One axial slice (185 of 265, counting up from the lowest) of a chest CT acquired at 120 kVp with the STANDARD kernel; the image is 343 mm wide and the slice is 1.25 mm thick.
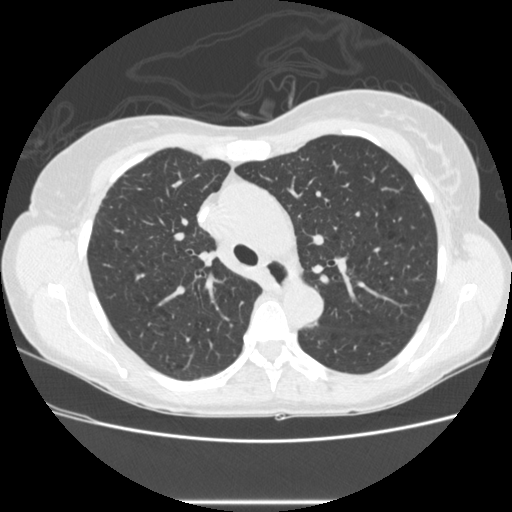
None of the four readers outlined a nodule of 3 mm or more on this slice.